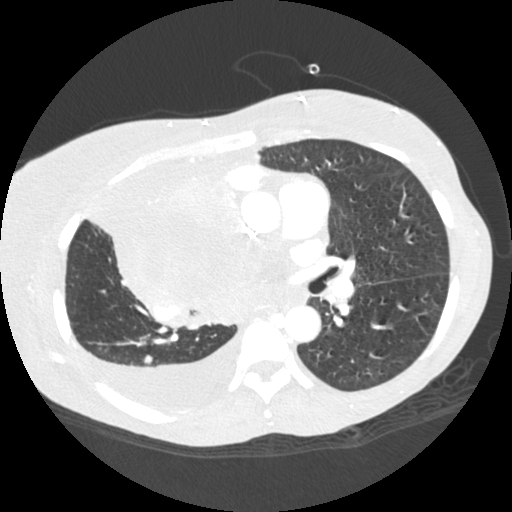
Axial chest CT slice 130 of 238 (counted from the lowest slice); 1.25 mm thick, image width 320 mm. Pulmonary nodule, outlined by all four readers. Box on this slice left=144, top=355, right=153, bottom=365, the union of the readers' outlines on this slice; longest diameter on this slice 6.7 mm on average over the four outlines (6.4–7.0 mm). Ratings, by the readers' most common answer with dissent counted, for the whole nodule: texture 5/5 (solid) from all four readers; margin 5/5 (circumscribed) by three of four readers; the rest gave 4/5 (one); sphericity 5/5 (round) by two of four readers; the rest gave 3/5 (ovoid) (one), 4/5 (one); calcification absent, all four readers agreeing; internal structure soft tissue, all four readers agreeing; subtlety 3/5 by two of four readers; the rest gave 4/5 (one), 5/5 (one); malignancy likelihood split among the readers: 2/5 (two), 3/5 (two). Scale key (1–5): texture non-solid→solid, margin indistinct→circumscribed, sphericity linear→round, subtlety extremely subtle→obvious, malignancy likelihood highly unlikely→highly suspicious of cancer. Box edges are in pixels from the top-left corner of the image.
Acquired at 120 kVp and reconstructed with the STANDARD kernel.